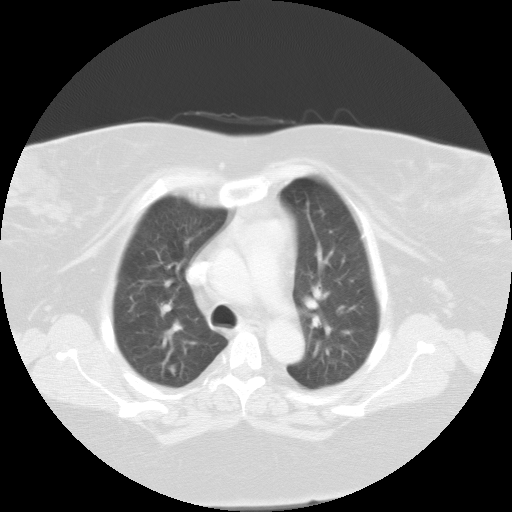
One axial slice (78 of 102, counting up from the lowest) of a chest CT acquired at 135 kVp with the FC01 kernel; the image is 414 mm wide and the slice is 3.00 mm thick.
Pulmonary nodule outlined by three of the four readers, one of them on this slice; box left=170, top=366, right=175, bottom=373 (the one reader's outline on this slice); longest diameter on this slice 5.9 mm. Ratings, by the readers' most common answer with dissent counted, for the whole nodule: texture split among the readers: 2/5 (one), 4/5 (one), 5/5 (solid) (one); margin 4/5 by two of three readers; the rest gave 3/5 (one); sphericity 4/5 from all three readers; calcification absent, all three readers agreeing; internal structure soft tissue, all three readers agreeing; subtlety split among the readers: 1/5 (one), 3/5 (one), 5/5 (one); most readers (two of three) put malignancy likelihood at 3/5, others 2/5 (one). Scale key (1–5): texture non-solid→solid, margin indistinct→circumscribed, sphericity linear→round, subtlety extremely subtle→obvious, malignancy likelihood highly unlikely→highly suspicious of cancer. Box edges are in pixels from the top-left corner of the image.